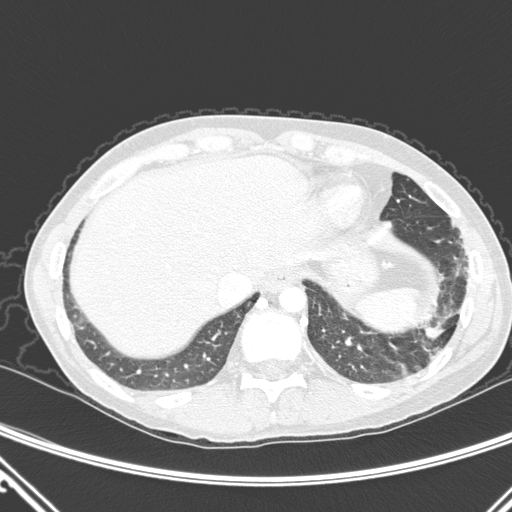
Axial chest CT slice 63 of 290 (counted from the lowest slice); tube voltage 120 kVp, convolution kernel D; slices 1.00 mm thick, image width 339 mm.
Pulmonary nodule, outlined by two of the four readers. Box on this slice left=423, top=322, right=444, bottom=340, the union of the readers' outlines on this slice; longest diameter on this slice 13.2–14.2 mm across the two outlines. The readers' ratings, as ranges where they differ, for the whole nodule: texture 5/5 (solid), both readers agreeing; margin from 1/5 (indistinct) to 2/5 across the two readers; sphericity from 3/5 (ovoid) to 4/5 across the two readers; calcification absent, both readers agreeing; internal structure soft tissue from both readers; subtlety 4/5 from both readers; malignancy likelihood 3–4/5 (the readers disagree). Scale key (1–5): texture non-solid→solid, margin indistinct→circumscribed, sphericity linear→round, subtlety extremely subtle→obvious, malignancy likelihood highly unlikely→highly suspicious of cancer. Box edges are in pixels from the top-left corner of the image.